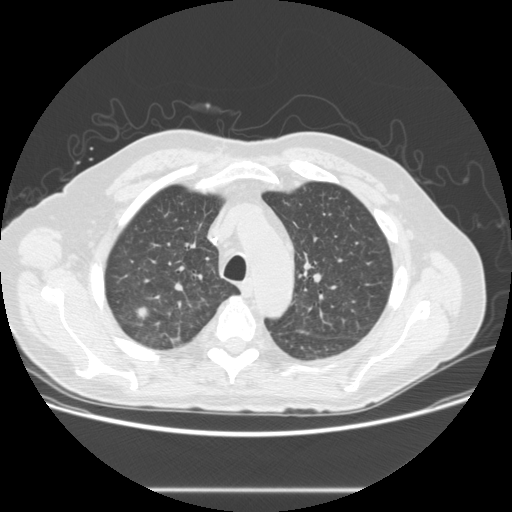
Axial chest CT slice 201 of 273 (counted from the lowest slice); 1.25 mm thick, image width 379 mm. Pulmonary nodule at left=134, top=306, right=149, bottom=319 (box = the union of the readers' outlines on this slice), outlined by all four readers; longest diameter on this slice 10.0 mm on average over the four outlines (9.0–12.0 mm). Ratings, by the readers' most common answer with dissent counted, for the whole nodule: texture split among the readers: 4/5 (two), 5/5 (solid) (two); margin 4/5 by two of four readers; the rest gave 2/5 (one), 3/5 (one); sphericity split among the readers: 3/5 (ovoid) (two), 4/5 (two); calcification absent from all four readers; internal structure soft tissue, all four readers agreeing; subtlety 4/5 by three of four readers; the rest gave 3/5 (one); malignancy likelihood 3/5 by two of four readers; the rest gave 4/5 (one), 5/5 (one). Scale key (1–5): texture non-solid→solid, margin indistinct→circumscribed, sphericity linear→round, subtlety extremely subtle→obvious, malignancy likelihood highly unlikely→highly suspicious of cancer. Box edges are in pixels from the top-left corner of the image.
Tube voltage 120 kVp; convolution kernel STANDARD.